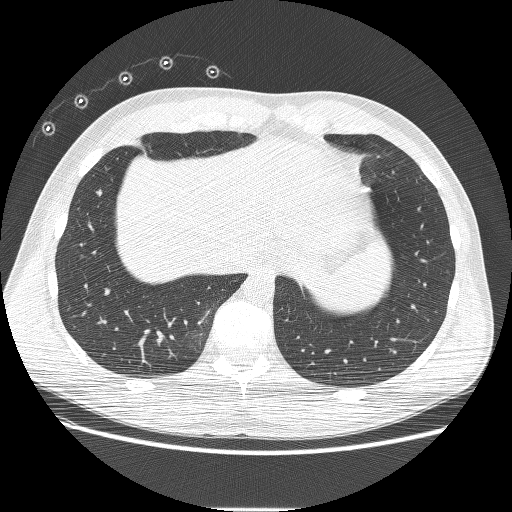
Axial chest CT slice 49 of 230 (counted from the lowest slice); tube voltage 120 kVp, convolution kernel BONE; slices 1.25 mm thick, image width 375 mm.
Pulmonary nodule outlined by two of the four readers; box left=96, top=190, right=102, bottom=196 (the union of the readers' outlines on this slice); longest diameter on this slice 4.6 mm on average over the two outlines (3.9–5.3 mm). Ratings, by the readers' most common answer with dissent counted, for the whole nodule: texture 5/5 (solid) from both readers; margin split among the readers: 4/5 (one), 5/5 (circumscribed) (one); sphericity split among the readers: 2/5 (one), 3/5 (ovoid) (one); calcification absent, both readers agreeing; internal structure soft tissue from both readers; subtlety split among the readers: 1/5 (one), 3/5 (one); malignancy likelihood split among the readers: 2/5 (one), 3/5 (one). Scale key (1–5): texture non-solid→solid, margin indistinct→circumscribed, sphericity linear→round, subtlety extremely subtle→obvious, malignancy likelihood highly unlikely→highly suspicious of cancer. Box edges are in pixels from the top-left corner of the image.